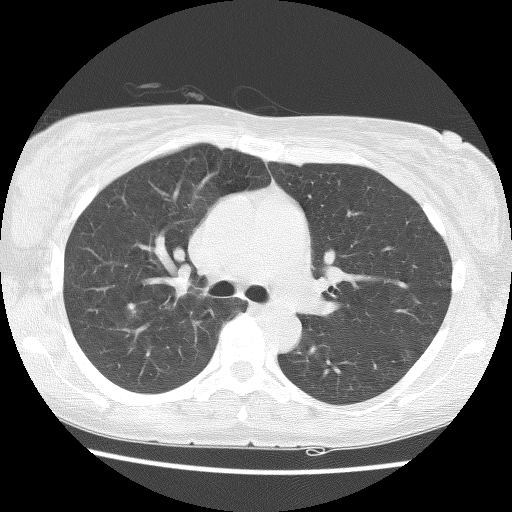
Chest CT, axial plane, 140 kVp, kernel BONE. Slice 86/124 from the bottom of the scan; thickness 2.50 mm; image width 307 mm.
Pulmonary nodule, outlined by one of the four readers. Box on this slice left=132, top=311, right=136, bottom=317, that reader's outline on this slice; longest diameter on this slice 3.8 mm. That reader's ratings, for the whole nodule: texture 4/5; margin 4/5; sphericity 2/5; calcification absent; internal structure soft tissue; subtlety 4/5; malignancy likelihood 4/5. Scale key (1–5): texture non-solid→solid, margin indistinct→circumscribed, sphericity linear→round, subtlety extremely subtle→obvious, malignancy likelihood highly unlikely→highly suspicious of cancer. Box edges are in pixels from the top-left corner of the image.